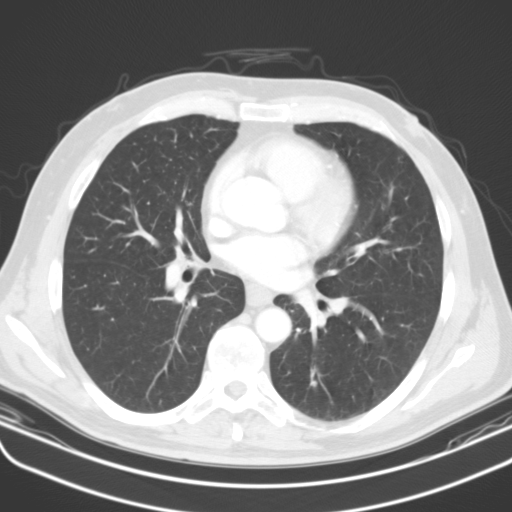
One axial slice (84 of 134, counting up from the lowest) of a chest CT acquired at 130 kVp with the B31s kernel; the image is 366 mm wide and the slice is 3.00 mm thick.
Pulmonary nodule at left=312, top=382, right=316, bottom=386 (box = that reader's outline on this slice), outlined by one of the four readers; longest diameter on this slice 4.0 mm. Ratings by that reader, for the whole nodule: texture 4/5; margin 3/5; sphericity 5/5 (round); calcification absent; internal structure soft tissue; subtlety 3/5; malignancy likelihood 2/5. Scale key (1–5): texture non-solid→solid, margin indistinct→circumscribed, sphericity linear→round, subtlety extremely subtle→obvious, malignancy likelihood highly unlikely→highly suspicious of cancer. Box edges are in pixels from the top-left corner of the image.